Axial chest CT slice 78 of 133 (counted from the lowest slice); tube voltage 120 kVp, convolution kernel LUNG; slices 2.50 mm thick, image width 360 mm.
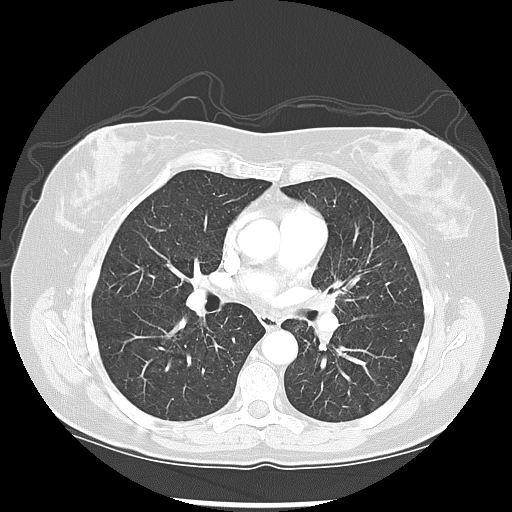
None of the four readers outlined a nodule of 3 mm or more on this slice.